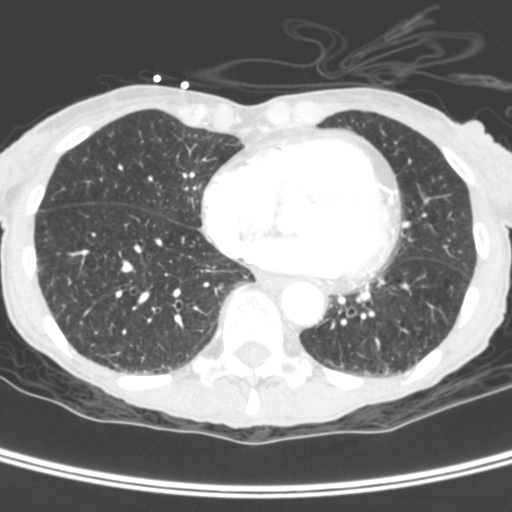
Slice 144/400 of a chest CT, counting up from the lowest; image width 270 mm, slice thickness 1.50 mm. None of the four readers outlined a nodule of 3 mm or more on this slice.
Tube voltage 120 kVp; convolution kernel C.